One axial slice (309 of 487, counting up from the lowest) of a chest CT acquired at 120 kVp with the STANDARD kernel; the image is 360 mm wide and the slice is 1.25 mm thick.
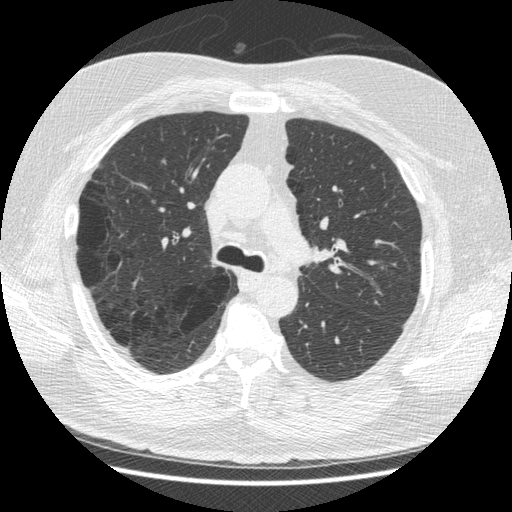
Pulmonary nodule at left=380, top=266, right=384, bottom=270 (box = the union of the readers' outlines on this slice), outlined by two of the four readers; median longest diameter on this slice 3.1 mm (readers' outlines 3.0–3.1 mm). Ratings, median across the readers with their spread, for the whole nodule: texture 3.5/5 at the median of two readers, spread 3/5 (part-solid) to 4/5; margin 3/5 at the median of two readers, spread 2/5 to 4/5; sphericity 3/5 (ovoid), both readers agreeing; calcification absent from both readers; internal structure soft tissue from both readers; median subtlety 2.5/5 (readers ranged 2–3); median malignancy likelihood 3.5/5 (readers ranged 3–4). Scale key (1–5): texture non-solid→solid, margin indistinct→circumscribed, sphericity linear→round, subtlety extremely subtle→obvious, malignancy likelihood highly unlikely→highly suspicious of cancer. Box edges are in pixels from the top-left corner of the image.